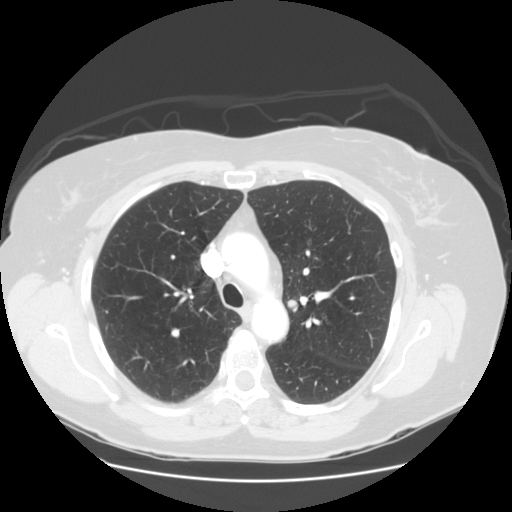
Axial slice 92 of 128 of a chest CT (slice 1 is the lowest), reconstructed with the STANDARD kernel at 120 kVp; 2.50 mm slice thickness and 380 mm image width.
No nodule 3 mm or larger was outlined here by any reader.